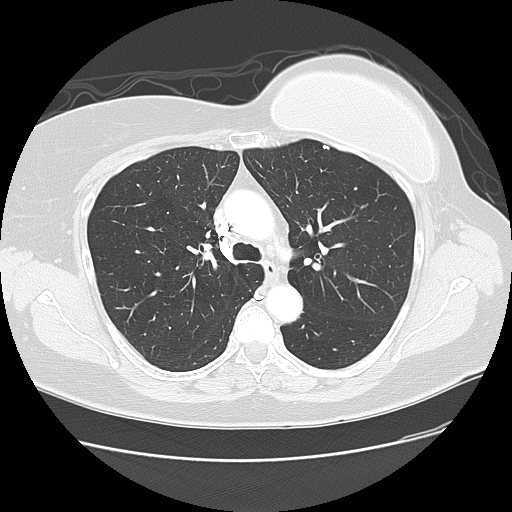
One axial slice (90 of 138, counting up from the lowest) of a chest CT acquired at 120 kVp with the LUNG kernel; the image is 370 mm wide and the slice is 2.50 mm thick.
Pulmonary nodule at left=323, top=145, right=330, bottom=150 (box = the union of the readers' outlines on this slice), outlined by two of the four readers; longest diameter on this slice 5.4 mm on average over the two outlines (5.2–5.5 mm). The readers' prevailing ratings and who disagreed, for the whole nodule: texture 5/5 (solid) from both readers; margin 5/5 (circumscribed), both readers agreeing; sphericity 3/5 (ovoid) from both readers; calcification solid calcification from both readers; internal structure soft tissue from both readers; subtlety split among the readers: 3/5 (one), 4/5 (one); malignancy likelihood 1/5, both readers agreeing. Scale key (1–5): texture non-solid→solid, margin indistinct→circumscribed, sphericity linear→round, subtlety extremely subtle→obvious, malignancy likelihood highly unlikely→highly suspicious of cancer. Box edges are in pixels from the top-left corner of the image.